Axial slice 71 of 103 of a chest CT (slice 1 is the lowest), reconstructed with the FC01 kernel at 135 kVp; 3.00 mm slice thickness and 378 mm image width.
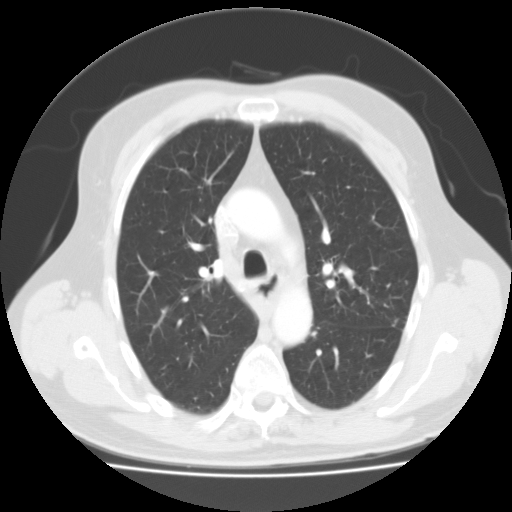
Pulmonary nodule, outlined by three of the four readers, one of them on this slice. Box on this slice left=391, top=318, right=399, bottom=326, the one reader's outline on this slice; longest diameter on this slice 7.4 mm. Ratings, median across the readers with their spread, for the whole nodule: texture 5/5 (solid), all three readers agreeing; median margin 4/5 (readers ranged 2/5 to 5/5 (circumscribed)); sphericity 5/5 (round) at the median of three readers, spread 4/5 to 5/5 (round); calcification split among the readers: central calcification (one), solid calcification (one), absent (one); internal structure soft tissue, all three readers agreeing; subtlety 5/5 from all three readers; median malignancy likelihood 1/5 (readers ranged 1–5). Scale key (1–5): texture non-solid→solid, margin indistinct→circumscribed, sphericity linear→round, subtlety extremely subtle→obvious, malignancy likelihood highly unlikely→highly suspicious of cancer. Box edges are in pixels from the top-left corner of the image.